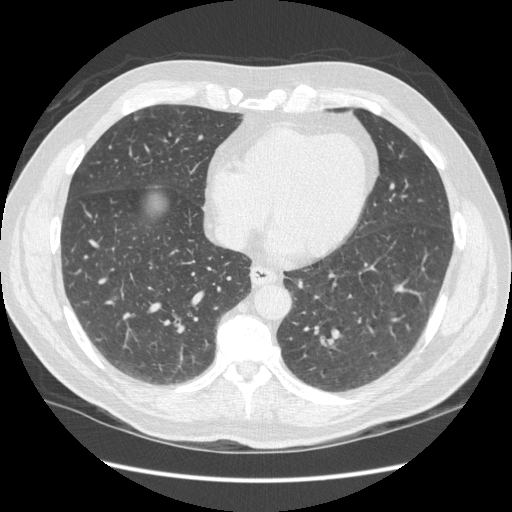
Chest CT, axial plane, 120 kVp, kernel STANDARD. Slice 158/449 from the bottom of the scan; thickness 1.25 mm; image width 380 mm.
Pulmonary nodule at left=134, top=117, right=138, bottom=120 (box = that reader's outline on this slice), outlined by one of the four readers; longest diameter on this slice 3.7 mm. That reader's ratings, for the whole nodule: texture 5/5 (solid); margin 5/5 (circumscribed); sphericity 5/5 (round); calcification absent; internal structure soft tissue; subtlety 4/5; malignancy likelihood 3/5. Scale key (1–5): texture non-solid→solid, margin indistinct→circumscribed, sphericity linear→round, subtlety extremely subtle→obvious, malignancy likelihood highly unlikely→highly suspicious of cancer. Box edges are in pixels from the top-left corner of the image.